Axial chest CT slice 163 of 244 (counted from the lowest slice); tube voltage 120 kVp, convolution kernel BONE; slices 1.25 mm thick, image width 373 mm.
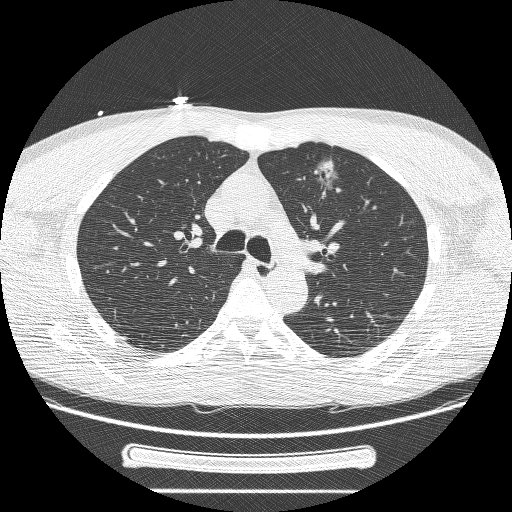
Pulmonary nodule, outlined by three of the four readers, two of them on this slice. Box on this slice left=312, top=156, right=340, bottom=194, the union of the readers' outlines on this slice; median longest diameter on this slice 25.7 mm (readers' outlines 23.6–27.8 mm). Median ratings and the readers' spread, for the whole nodule: median texture 5/5 (solid) (readers ranged 3/5 (part-solid) to 5/5 (solid)); median margin 2/5 (readers ranged 1/5 (indistinct) to 3/5); median sphericity 3/5 (ovoid) (readers ranged 2/5 to 4/5); calcification absent, all three readers agreeing; internal structure soft tissue, all three readers agreeing; subtlety 5/5 from all three readers; malignancy likelihood 5/5 at the median of three readers, spread 3–5. Scale key (1–5): texture non-solid→solid, margin indistinct→circumscribed, sphericity linear→round, subtlety extremely subtle→obvious, malignancy likelihood highly unlikely→highly suspicious of cancer. Box edges are in pixels from the top-left corner of the image.